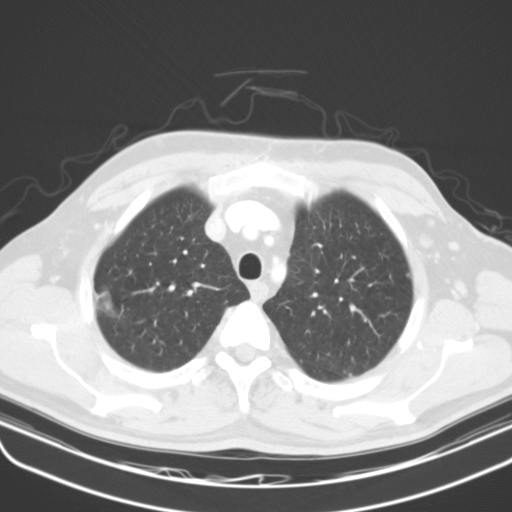
One axial slice (112 of 134, counting up from the lowest) of a chest CT acquired at 130 kVp with the B31s kernel; the image is 366 mm wide and the slice is 3.00 mm thick.
Pulmonary nodule outlined by all four readers, two of them on this slice; box left=94, top=290, right=116, bottom=317 (the union of the readers' outlines on this slice); longest diameter on this slice 19.5–24.5 mm across the two outlines. Ratings across the readers, for the whole nodule: texture from 4/5 to 5/5 (solid) across the four readers; margin from 3/5 to 5/5 (circumscribed) across the four readers; sphericity from 3/5 (ovoid) to 4/5 across the four readers; calcification: absent (three), central calcification (one); internal structure soft tissue, all four readers agreeing; subtlety 5/5 from all four readers; malignancy likelihood from 1/5 to 5/5 across the four readers. Scale key (1–5): texture non-solid→solid, margin indistinct→circumscribed, sphericity linear→round, subtlety extremely subtle→obvious, malignancy likelihood highly unlikely→highly suspicious of cancer. Box edges are in pixels from the top-left corner of the image.